One axial slice (177 of 240, counting up from the lowest) of a chest CT acquired at 120 kVp with the BONE kernel; the image is 290 mm wide and the slice is 1.25 mm thick.
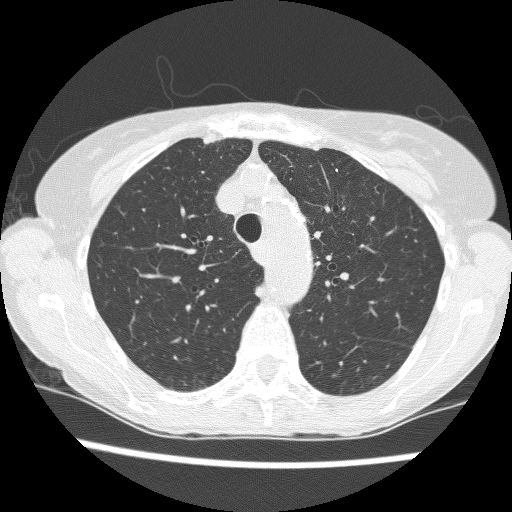
Pulmonary nodule, outlined by one of the four readers. Box on this slice left=186, top=305, right=191, bottom=311, that reader's outline on this slice; longest diameter on this slice 4.1 mm. That reader's ratings, for the whole nodule: texture 5/5 (solid); margin 4/5; sphericity 4/5; calcification absent; internal structure soft tissue; subtlety 1/5; malignancy likelihood 3/5. Scale key (1–5): texture non-solid→solid, margin indistinct→circumscribed, sphericity linear→round, subtlety extremely subtle→obvious, malignancy likelihood highly unlikely→highly suspicious of cancer. Box edges are in pixels from the top-left corner of the image.